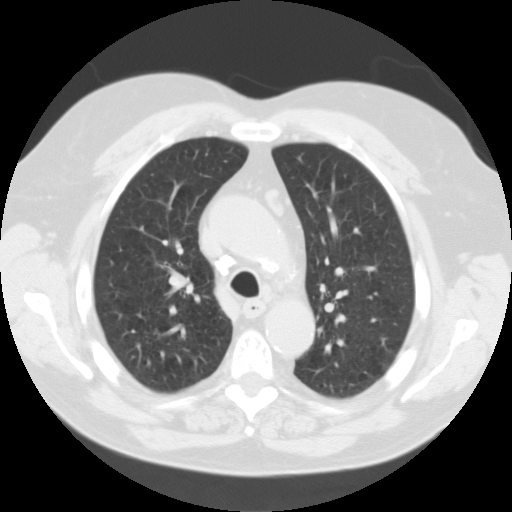
Axial chest CT slice 84 of 115 (counted from the lowest slice); tube voltage 135 kVp, convolution kernel FC01; slices 3.00 mm thick, image width 369 mm.
Pulmonary nodule at left=140, top=225, right=143, bottom=232 (box = that reader's outline on this slice), outlined by one of the four readers; longest diameter on this slice 5.5 mm. That reader's ratings, for the whole nodule: texture 3/5 (part-solid); margin 3/5; sphericity 2/5; calcification absent; internal structure soft tissue; subtlety 3/5; malignancy likelihood 2/5. Scale key (1–5): texture non-solid→solid, margin indistinct→circumscribed, sphericity linear→round, subtlety extremely subtle→obvious, malignancy likelihood highly unlikely→highly suspicious of cancer. Box edges are in pixels from the top-left corner of the image.